Chest CT, axial plane, 120 kVp, kernel STANDARD. Slice 290/487 from the bottom of the scan; thickness 1.25 mm; image width 360 mm.
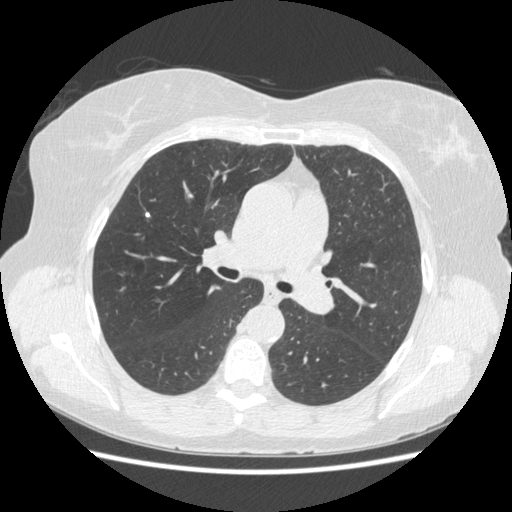
Pulmonary nodule outlined by one of the four readers; box left=146, top=213, right=150, bottom=217 (that reader's outline on this slice); longest diameter on this slice 3.5 mm. That reader's ratings, for the whole nodule: texture 5/5 (solid); margin 5/5 (circumscribed); sphericity 5/5 (round); calcification solid calcification; internal structure soft tissue; subtlety 3/5; malignancy likelihood 1/5. Scale key (1–5): texture non-solid→solid, margin indistinct→circumscribed, sphericity linear→round, subtlety extremely subtle→obvious, malignancy likelihood highly unlikely→highly suspicious of cancer. Box edges are in pixels from the top-left corner of the image.